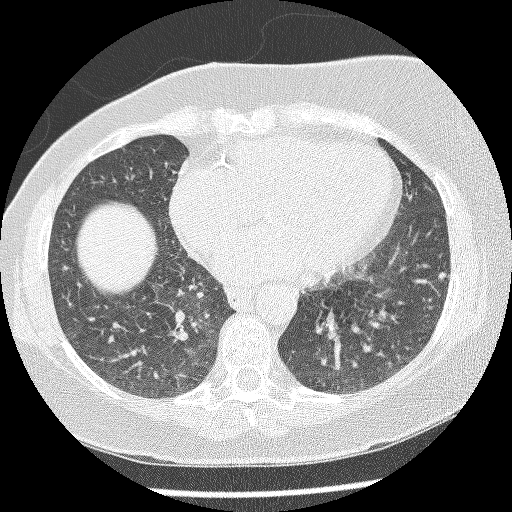
Axial slice 99 of 220 of a chest CT (slice 1 is the lowest), reconstructed with the BONE kernel at 120 kVp; 1.25 mm slice thickness and 306 mm image width.
Pulmonary nodule, outlined by three of the four readers. Box on this slice left=436, top=272, right=447, bottom=282, the union of the readers' outlines on this slice; longest diameter on this slice 5.6–7.0 mm across the three outlines. The readers' ratings, as ranges where they differ, for the whole nodule: texture from 4/5 to 5/5 (solid) across the three readers; margin from 3/5 to 4/5 across the three readers; sphericity from 2/5 to 3/5 (ovoid) across the three readers; calcification absent from all three readers; internal structure soft tissue, all three readers agreeing; subtlety from 1/5 to 4/5 across the three readers; malignancy likelihood from 3/5 to 5/5 across the three readers. Scale key (1–5): texture non-solid→solid, margin indistinct→circumscribed, sphericity linear→round, subtlety extremely subtle→obvious, malignancy likelihood highly unlikely→highly suspicious of cancer. Box edges are in pixels from the top-left corner of the image.